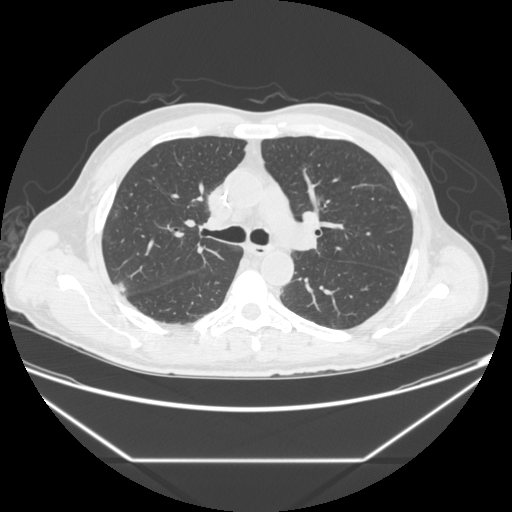
Slice 145/251 of a chest CT, counting up from the lowest; image width 414 mm, slice thickness 1.25 mm. Pulmonary nodule outlined by all four readers; box left=115, top=281, right=126, bottom=293 (the union of the readers' outlines on this slice); longest diameter on this slice 6.9–10.5 mm across the four outlines. The readers' ratings, as ranges where they differ, for the whole nodule: texture 5/5 (solid) from all four readers; margin from 2/5 to 5/5 (circumscribed) across the four readers; sphericity from 3/5 (ovoid) to 4/5 across the four readers; calcification absent, all four readers agreeing; internal structure soft tissue, all four readers agreeing; subtlety rated between 3 and 4 out of 5 by the four readers; malignancy likelihood 2–3/5 (the readers disagree). Scale key (1–5): texture non-solid→solid, margin indistinct→circumscribed, sphericity linear→round, subtlety extremely subtle→obvious, malignancy likelihood highly unlikely→highly suspicious of cancer. Box edges are in pixels from the top-left corner of the image.
Tube voltage 120 kVp; convolution kernel STANDARD.